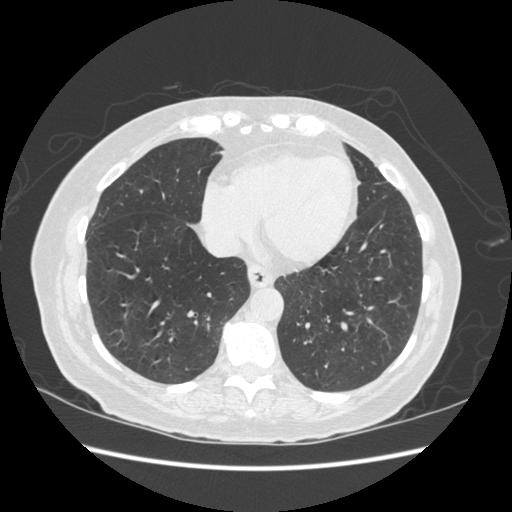
Axial chest CT slice 165 of 513 (counted from the lowest slice); tube voltage 120 kVp, convolution kernel STANDARD; slices 1.25 mm thick, image width 360 mm.
Pulmonary nodule at left=157, top=331, right=162, bottom=335 (box = the union of the readers' outlines on this slice), outlined by two of the four readers; longest diameter on this slice 3.7 mm on average over the two outlines (3.5–3.8 mm). The readers' prevailing ratings and who disagreed, for the whole nodule: texture split among the readers: 4/5 (one), 5/5 (solid) (one); margin 4/5 from both readers; sphericity split among the readers: 2/5 (one), 4/5 (one); calcification absent from both readers; internal structure soft tissue from both readers; subtlety 2/5 from both readers; malignancy likelihood split among the readers: 1/5 (one), 2/5 (one). Scale key (1–5): texture non-solid→solid, margin indistinct→circumscribed, sphericity linear→round, subtlety extremely subtle→obvious, malignancy likelihood highly unlikely→highly suspicious of cancer. Box edges are in pixels from the top-left corner of the image.